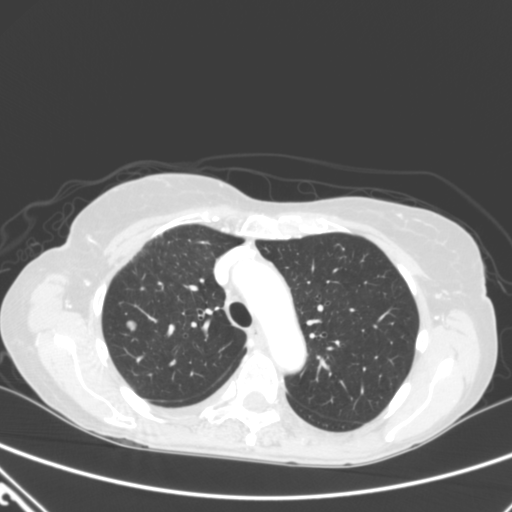
Axial chest CT slice 237 of 320 (counted from the lowest slice); tube voltage 120 kVp, convolution kernel B; slices 2.00 mm thick, image width 339 mm.
Pulmonary nodule, outlined by all four readers. Box on this slice left=124, top=320, right=137, bottom=332, the union of the readers' outlines on this slice; longest diameter on this slice 7.7 mm on average over the four outlines (6.2–9.2 mm). Ratings, by the readers' most common answer with dissent counted, for the whole nodule: texture 5/5 (solid) from all four readers; margin 5/5 (circumscribed) by three of four readers; the rest gave 4/5 (one); sphericity split among the readers: 4/5 (two), 5/5 (round) (two); calcification absent from all four readers; internal structure soft tissue from all four readers; subtlety 5/5, all four readers agreeing; malignancy likelihood 5/5 by two of four readers; the rest gave 2/5 (one), 4/5 (one). Scale key (1–5): texture non-solid→solid, margin indistinct→circumscribed, sphericity linear→round, subtlety extremely subtle→obvious, malignancy likelihood highly unlikely→highly suspicious of cancer. Box edges are in pixels from the top-left corner of the image.